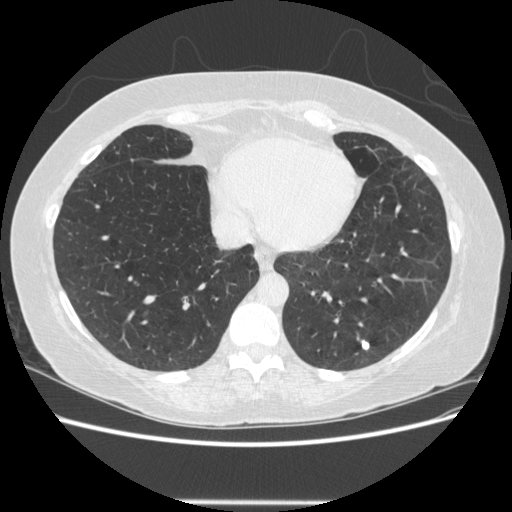
Axial chest CT slice 171 of 513 (counted from the lowest slice); tube voltage 120 kVp, convolution kernel STANDARD; slices 1.25 mm thick, image width 360 mm.
Pulmonary nodule outlined by all four readers; box left=360, top=339, right=369, bottom=350 (the union of the readers' outlines on this slice); longest diameter on this slice 8.1 mm on average over the four outlines (7.2–9.2 mm). The readers' prevailing ratings and who disagreed, for the whole nodule: texture 5/5 (solid) from all four readers; margin 5/5 (circumscribed) by two of four readers; the rest gave 1/5 (indistinct) (one), 4/5 (one); most readers (three of four) put sphericity at 5/5 (round), others 3/5 (ovoid) (one); calcification solid calcification by three of four readers, absent (one); internal structure soft tissue, all four readers agreeing; subtlety 5/5 by three of four readers; the rest gave 4/5 (one); malignancy likelihood 1/5 by three of four readers; the rest gave 4/5 (one). Scale key (1–5): texture non-solid→solid, margin indistinct→circumscribed, sphericity linear→round, subtlety extremely subtle→obvious, malignancy likelihood highly unlikely→highly suspicious of cancer. Box edges are in pixels from the top-left corner of the image.